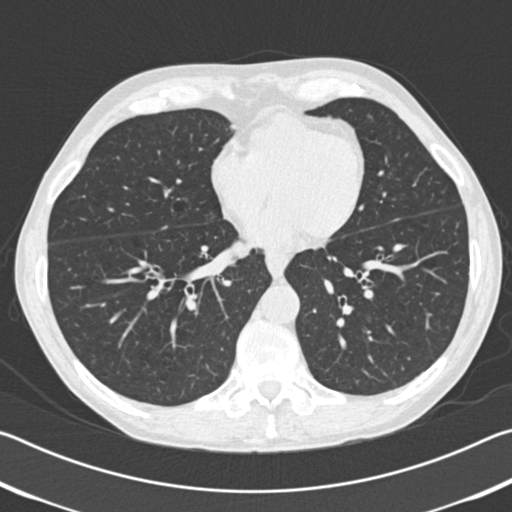
Axial chest CT slice 74 of 192 (counted from the lowest slice); tube voltage 120 kVp, convolution kernel B30f; slices 2.00 mm thick, image width 340 mm.
Pulmonary nodule outlined by one of the four readers; box left=170, top=197, right=190, bottom=215 (that reader's outline on this slice); longest diameter on this slice 14.7 mm. Ratings by that reader, for the whole nodule: texture 1/5 (non-solid); margin 2/5; sphericity 4/5; calcification absent; internal structure soft tissue; subtlety 2/5; malignancy likelihood 2/5. Scale key (1–5): texture non-solid→solid, margin indistinct→circumscribed, sphericity linear→round, subtlety extremely subtle→obvious, malignancy likelihood highly unlikely→highly suspicious of cancer. Box edges are in pixels from the top-left corner of the image.